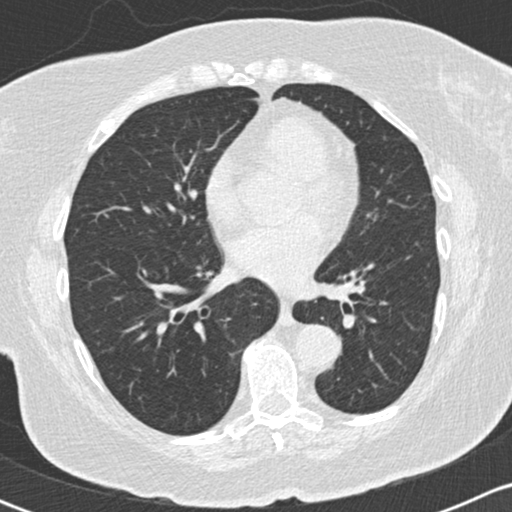
Axial chest CT slice 76 of 172 (counted from the lowest slice); tube voltage 120 kVp, convolution kernel B30f; slices 2.00 mm thick, image width 310 mm.
This slice carries no reader outline of a nodule 3 mm or larger.